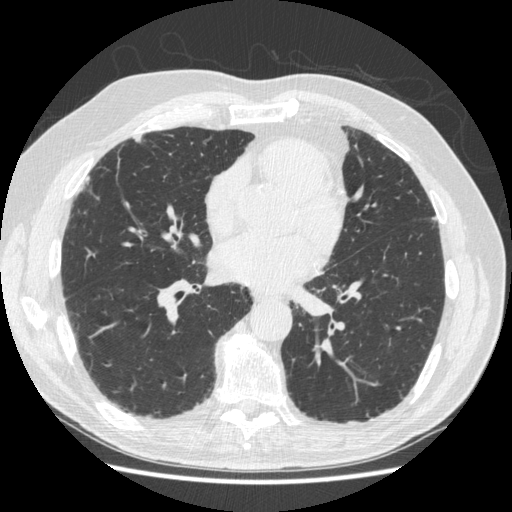
One axial slice (230 of 497, counting up from the lowest) of a chest CT acquired at 120 kVp with the STANDARD kernel; the image is 360 mm wide and the slice is 1.25 mm thick.
Pulmonary nodule outlined by all four readers, one of them on this slice; box left=132, top=133, right=143, bottom=144 (the one reader's outline on this slice); longest diameter on this slice 9.0 mm. Ratings, by the readers' most common answer with dissent counted, for the whole nodule: texture 5/5 (solid) by three of four readers; the rest gave 1/5 (non-solid) (one); margin 3/5 by two of four readers; the rest gave 2/5 (one), 4/5 (one); sphericity 3/5 (ovoid) by two of four readers; the rest gave 4/5 (one), 5/5 (round) (one); calcification absent from all four readers; internal structure soft tissue from all four readers; subtlety 4/5 by two of four readers; the rest gave 1/5 (one), 5/5 (one); malignancy likelihood 3/5 by two of four readers; the rest gave 2/5 (one), 4/5 (one). Scale key (1–5): texture non-solid→solid, margin indistinct→circumscribed, sphericity linear→round, subtlety extremely subtle→obvious, malignancy likelihood highly unlikely→highly suspicious of cancer. Box edges are in pixels from the top-left corner of the image.